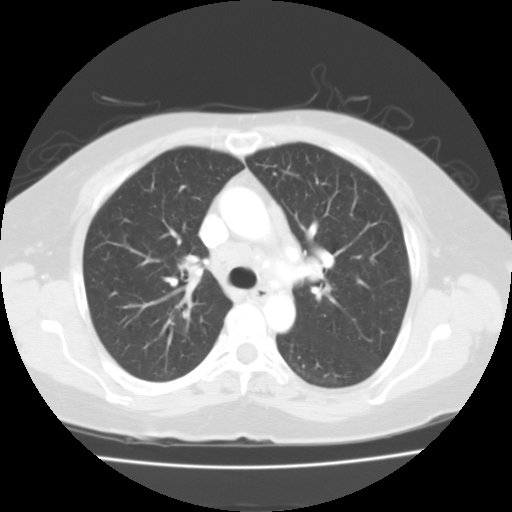
Chest CT, axial plane, 135 kVp, kernel FC01. Slice 74/109 from the bottom of the scan; thickness 3.00 mm; image width 344 mm.
Pulmonary nodule at left=182, top=310, right=188, bottom=319 (box = the union of the readers' outlines on this slice), outlined by two of the four readers; the two outlines give a longest diameter on this slice between 5.4 and 6.2 mm. The readers' ratings, as ranges where they differ, for the whole nodule: texture 5/5 (solid), both readers agreeing; margin from 4/5 to 5/5 (circumscribed) across the two readers; sphericity from 3/5 (ovoid) to 5/5 (round) across the two readers; calcification absent, both readers agreeing; internal structure soft tissue, both readers agreeing; subtlety from 2/5 to 4/5 across the two readers; malignancy likelihood from 2/5 to 3/5 across the two readers. Scale key (1–5): texture non-solid→solid, margin indistinct→circumscribed, sphericity linear→round, subtlety extremely subtle→obvious, malignancy likelihood highly unlikely→highly suspicious of cancer. Box edges are in pixels from the top-left corner of the image.